Axial chest CT slice 303 of 458 (counted from the lowest slice); tube voltage 120 kVp, convolution kernel STANDARD; slices 1.25 mm thick, image width 320 mm.
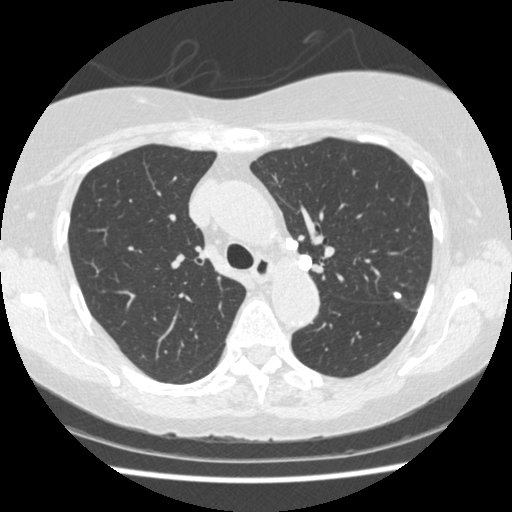
Three pulmonary nodules on this slice, listed from the image's left to its right. (1) Pulmonary nodule, outlined by one of the four readers. Box on this slice left=285, top=237, right=299, bottom=251, that reader's outline on this slice; longest diameter on this slice 10.1 mm. Ratings by that reader, for the whole nodule: texture 5/5 (solid); margin 5/5 (circumscribed); sphericity 4/5; calcification solid calcification; internal structure soft tissue; subtlety 4/5; malignancy likelihood 1/5. (2) Pulmonary nodule, outlined by one of the four readers. Box on this slice left=297, top=254, right=312, bottom=271, that reader's outline on this slice; longest diameter on this slice 11.1 mm. That reader's ratings, for the whole nodule: texture 5/5 (solid); margin 5/5 (circumscribed); sphericity 5/5 (round); calcification solid calcification; internal structure soft tissue; subtlety 4/5; malignancy likelihood 1/5. (3) Pulmonary nodule at left=393, top=291, right=402, bottom=299 (box = the union of the readers' outlines on this slice), outlined by all four readers; the four outlines give a longest diameter on this slice between 5.4 and 6.2 mm. Ratings across the readers, for the whole nodule: texture from 4/5 to 5/5 (solid) across the four readers; margin from 4/5 to 5/5 (circumscribed) across the four readers; sphericity from 3/5 (ovoid) to 4/5 across the four readers; calcification: solid calcification (two), central calcification (one), absent (one); internal structure soft tissue from all four readers; subtlety 4–5/5 (the readers disagree); malignancy likelihood 1–3/5 (the readers disagree). Scale key (1–5): texture non-solid→solid, margin indistinct→circumscribed, sphericity linear→round, subtlety extremely subtle→obvious, malignancy likelihood highly unlikely→highly suspicious of cancer. Box edges are in pixels from the top-left corner of the image.